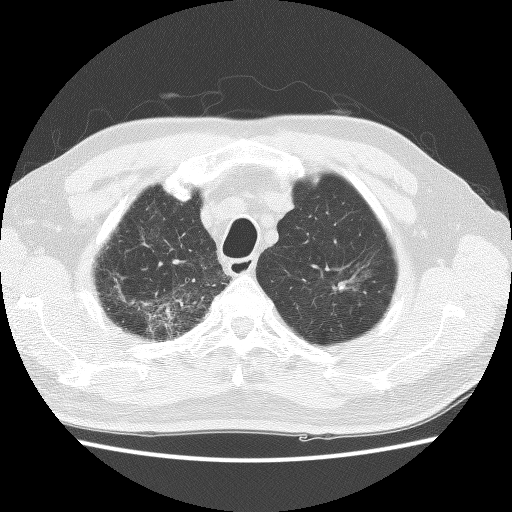
Chest CT, axial plane, 140 kVp, kernel BONE. Slice 107/129 from the bottom of the scan; thickness 2.50 mm; image width 330 mm.
Pulmonary nodule, outlined by all four readers, three of them on this slice. Box on this slice left=338, top=282, right=346, bottom=291, the union of the readers' outlines on this slice; longest diameter on this slice 5.0 mm on average over the three outlines (4.1–6.6 mm). Ratings, by the readers' most common answer with dissent counted, for the whole nodule: texture split among the readers: 4/5 (two), 5/5 (solid) (two); margin split among the readers: 2/5 (one), 3/5 (one), 4/5 (one), 5/5 (circumscribed) (one); sphericity 4/5 by two of four readers; the rest gave 2/5 (one), 3/5 (ovoid) (one); calcification split among the readers: absent (two), central calcification (two); internal structure soft tissue from all four readers; subtlety split among the readers: 4/5 (two), 5/5 (two); malignancy likelihood 1/5 by two of four readers; the rest gave 3/5 (one), 5/5 (one). Scale key (1–5): texture non-solid→solid, margin indistinct→circumscribed, sphericity linear→round, subtlety extremely subtle→obvious, malignancy likelihood highly unlikely→highly suspicious of cancer. Box edges are in pixels from the top-left corner of the image.